Chest CT, axial plane, 120 kVp, kernel B. Slice 139/290 from the bottom of the scan; thickness 2.00 mm; image width 418 mm.
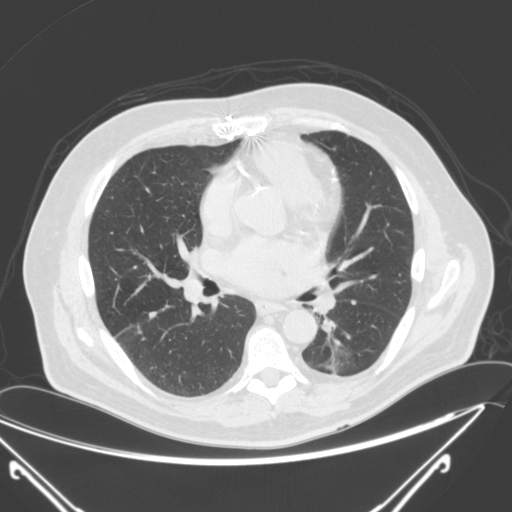
Three pulmonary nodules are outlined on this slice; from the image's left to its right: (1) Pulmonary nodule at left=136, top=329, right=142, bottom=334 (box = the union of the readers' outlines on this slice), outlined by three of the four readers; the three outlines give a longest diameter on this slice between 4.8 and 5.5 mm. The readers' ratings, as ranges where they differ, for the whole nodule: texture 5/5 (solid) from all three readers; margin from 4/5 to 5/5 (circumscribed) across the three readers; sphericity from 4/5 to 5/5 (round) across the three readers; calcification absent, all three readers agreeing; internal structure soft tissue, all three readers agreeing; subtlety rated between 4 and 5 out of 5 by the three readers; malignancy likelihood rated between 2 and 3 out of 5 by the three readers. (2) Pulmonary nodule outlined by two of the four readers; box left=148, top=312, right=158, bottom=319 (the union of the readers' outlines on this slice); median longest diameter on this slice 8.2 mm (readers' outlines 8.1–8.4 mm). Ratings, median across the readers with their spread, for the whole nodule: texture 5/5 (solid) from both readers; margin 5/5 (circumscribed) from both readers; sphericity 3.5/5 at the median of two readers, spread 3/5 (ovoid) to 4/5; calcification absent, both readers agreeing; internal structure soft tissue, both readers agreeing; median subtlety 4/5 (readers ranged 3–5); malignancy likelihood 2.5/5 at the median of two readers, spread 2–3. (3) Pulmonary nodule, outlined by all four readers. Box on this slice left=349, top=300, right=356, bottom=305, the union of the readers' outlines on this slice; longest diameter on this slice 5.5 mm on average over the four outlines (4.8–6.6 mm). Ratings, by the readers' most common answer with dissent counted, for the whole nodule: texture 5/5 (solid) by three of four readers; the rest gave 4/5 (one); margin 5/5 (circumscribed) by three of four readers; the rest gave 4/5 (one); sphericity 4/5 by two of four readers; the rest gave 3/5 (ovoid) (one), 5/5 (round) (one); calcification absent from all four readers; internal structure soft tissue from all four readers; subtlety split among the readers: 4/5 (two), 5/5 (two); malignancy likelihood split among the readers: 2/5 (two), 3/5 (two). Scale key (1–5): texture non-solid→solid, margin indistinct→circumscribed, sphericity linear→round, subtlety extremely subtle→obvious, malignancy likelihood highly unlikely→highly suspicious of cancer. Box edges are in pixels from the top-left corner of the image.